Axial slice 288 of 557 of a chest CT (slice 1 is the lowest), reconstructed with the STANDARD kernel at 120 kVp; 1.25 mm slice thickness and 360 mm image width.
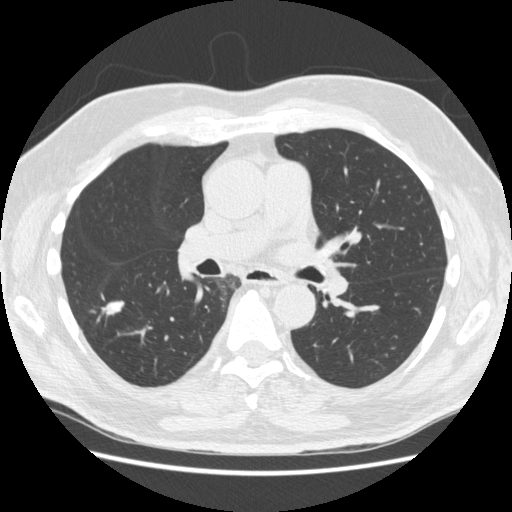
Pulmonary nodule, outlined by all four readers. Box on this slice left=101, top=300, right=125, bottom=316, the union of the readers' outlines on this slice; longest diameter on this slice 16.7 mm on average over the four outlines (15.0–18.7 mm). The readers' prevailing ratings and who disagreed, for the whole nodule: texture 5/5 (solid) by three of four readers; the rest gave 4/5 (one); margin 3/5 by two of four readers; the rest gave 4/5 (one), 5/5 (circumscribed) (one); most readers (three of four) put sphericity at 3/5 (ovoid), others 2/5 (one); calcification absent, all four readers agreeing; internal structure soft tissue from all four readers; subtlety 5/5 by three of four readers; the rest gave 4/5 (one); malignancy likelihood 4/5 by two of four readers; the rest gave 2/5 (one), 5/5 (one). Scale key (1–5): texture non-solid→solid, margin indistinct→circumscribed, sphericity linear→round, subtlety extremely subtle→obvious, malignancy likelihood highly unlikely→highly suspicious of cancer. Box edges are in pixels from the top-left corner of the image.